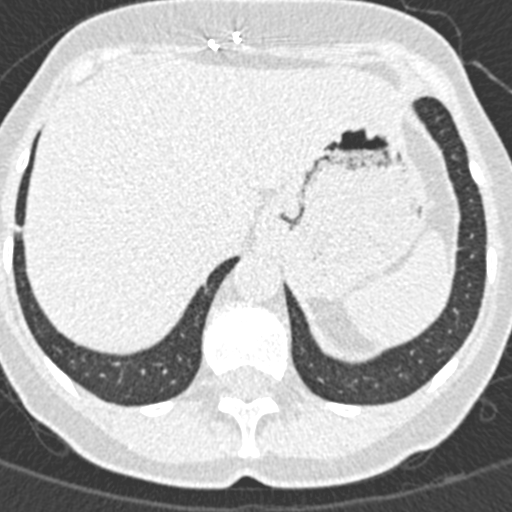
One axial slice (49 of 376, counting up from the lowest) of a chest CT acquired at 120 kVp with the B30f kernel; the image is 236 mm wide and the slice is 0.75 mm thick.
Pulmonary nodule at left=13, top=224, right=21, bottom=233 (box = the union of the readers' outlines on this slice), outlined by all four readers; the four outlines give a longest diameter on this slice between 3.7 and 4.6 mm. Ratings across the readers, for the whole nodule: texture from 4/5 to 5/5 (solid) across the four readers; margin from 4/5 to 5/5 (circumscribed) across the four readers; sphericity from 3/5 (ovoid) to 4/5 across the four readers; calcification absent from all four readers; internal structure soft tissue, all four readers agreeing; subtlety 3–5/5 (the readers disagree); malignancy likelihood rated between 2 and 4 out of 5 by the four readers. Scale key (1–5): texture non-solid→solid, margin indistinct→circumscribed, sphericity linear→round, subtlety extremely subtle→obvious, malignancy likelihood highly unlikely→highly suspicious of cancer. Box edges are in pixels from the top-left corner of the image.